Axial chest CT slice 45 of 114 (counted from the lowest slice); tube voltage 120 kVp, convolution kernel STANDARD; slices 2.50 mm thick, image width 340 mm.
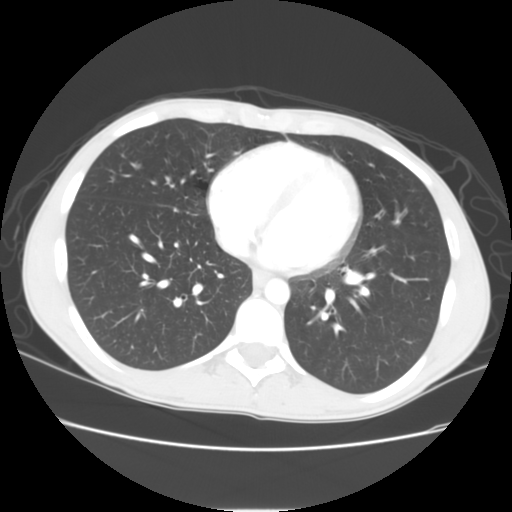
None of the four readers outlined a nodule of 3 mm or more on this slice.